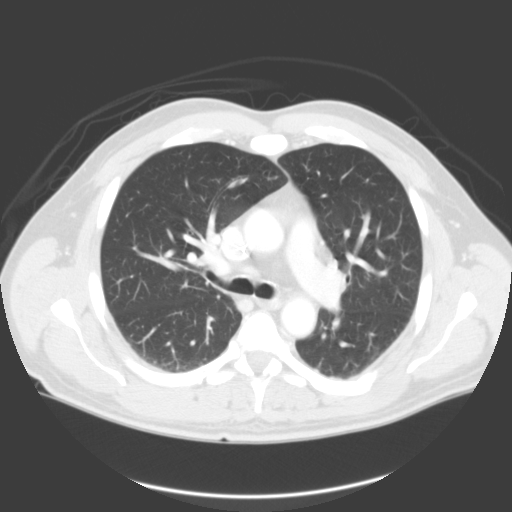
One axial slice (56 of 95, counting up from the lowest) of a chest CT acquired at 120 kVp with the B kernel; the image is 384 mm wide and the slice is 3.00 mm thick.
This slice carries no reader outline of a nodule 3 mm or larger.